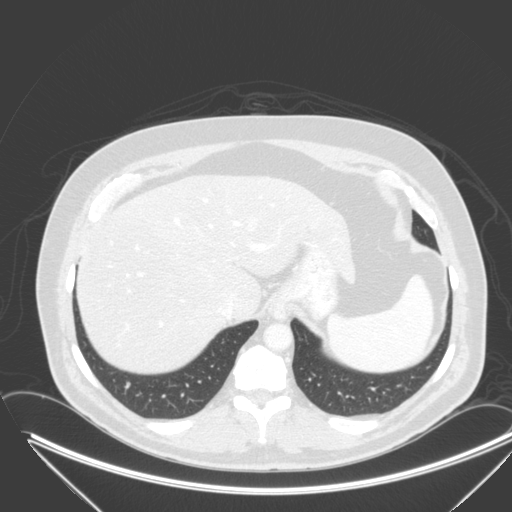
One axial slice (65 of 315, counting up from the lowest) of a chest CT acquired at 120 kVp with the B kernel; the image is 425 mm wide and the slice is 2.00 mm thick.
Pulmonary nodule outlined by three of the four readers; box left=126, top=382, right=131, bottom=386 (the union of the readers' outlines on this slice); median longest diameter on this slice 4.7 mm (readers' outlines 4.7–4.8 mm). Median ratings and the readers' spread, for the whole nodule: texture 5/5 (solid) from all three readers; margin 5/5 (circumscribed) at the median of three readers, spread 4/5 to 5/5 (circumscribed); sphericity 5/5 (round) at the median of three readers, spread 3/5 (ovoid) to 5/5 (round); calcification absent, all three readers agreeing; internal structure soft tissue, all three readers agreeing; median subtlety 3/5 (readers ranged 3–5); median malignancy likelihood 3/5 (readers ranged 2–3). Scale key (1–5): texture non-solid→solid, margin indistinct→circumscribed, sphericity linear→round, subtlety extremely subtle→obvious, malignancy likelihood highly unlikely→highly suspicious of cancer. Box edges are in pixels from the top-left corner of the image.